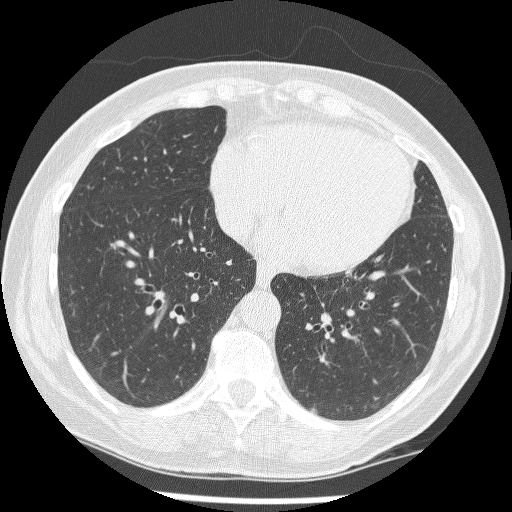
Axial slice 95 of 241 of a chest CT (slice 1 is the lowest), reconstructed with the BONE kernel at 120 kVp; 1.25 mm slice thickness and 302 mm image width.
Pulmonary nodule outlined by one of the four readers; box left=309, top=407, right=318, bottom=414 (that reader's outline on this slice); longest diameter on this slice 6.4 mm. Ratings by that reader, for the whole nodule: texture 2/5; margin 1/5 (indistinct); sphericity 3/5 (ovoid); calcification absent; internal structure soft tissue; subtlety 3/5; malignancy likelihood 3/5. Scale key (1–5): texture non-solid→solid, margin indistinct→circumscribed, sphericity linear→round, subtlety extremely subtle→obvious, malignancy likelihood highly unlikely→highly suspicious of cancer. Box edges are in pixels from the top-left corner of the image.